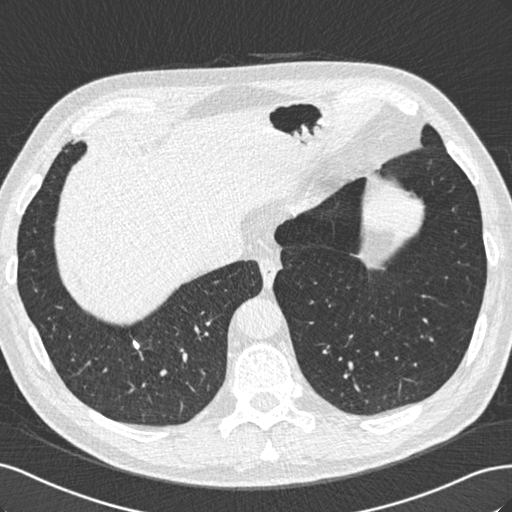
Axial slice 196 of 529 of a chest CT (slice 1 is the lowest), reconstructed with the B30f kernel at 120 kVp; 0.75 mm slice thickness and 360 mm image width.
Pulmonary nodule, outlined by two of the four readers. Box on this slice left=131, top=339, right=141, bottom=350, the union of the readers' outlines on this slice; median longest diameter on this slice 6.7 mm (readers' outlines 5.1–8.2 mm). Median ratings and the readers' spread, for the whole nodule: texture 5/5 (solid) from both readers; margin 5/5 (circumscribed), both readers agreeing; sphericity 4.5/5 at the median of two readers, spread 4/5 to 5/5 (round); calcification solid calcification, both readers agreeing; internal structure soft tissue, both readers agreeing; subtlety 4.5/5 at the median of two readers, spread 4–5; malignancy likelihood 1/5 from both readers. Scale key (1–5): texture non-solid→solid, margin indistinct→circumscribed, sphericity linear→round, subtlety extremely subtle→obvious, malignancy likelihood highly unlikely→highly suspicious of cancer. Box edges are in pixels from the top-left corner of the image.